Axial chest CT slice 114 of 143 (counted from the lowest slice); tube voltage 120 kVp, convolution kernel LUNG; slices 2.50 mm thick, image width 400 mm.
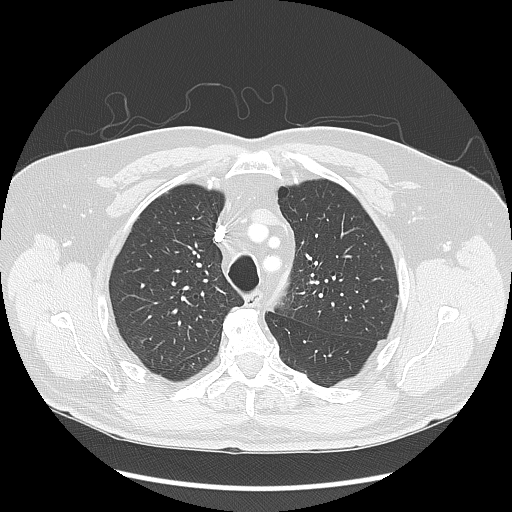
No nodule 3 mm or larger was outlined here by any reader.